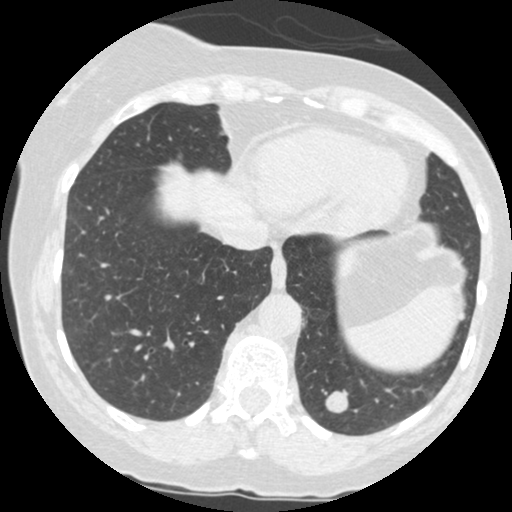
Axial slice 119 of 484 of a chest CT (slice 1 is the lowest), reconstructed with the STANDARD kernel at 120 kVp; 1.25 mm slice thickness and 300 mm image width.
Two pulmonary nodules on this slice, listed from the image's left to its right. (1) Pulmonary nodule outlined by all four readers; box left=325, top=391, right=348, bottom=413 (the union of the readers' outlines on this slice); the four outlines give a longest diameter on this slice between 11.6 and 15.3 mm. Ratings across the readers, for the whole nodule: texture 5/5 (solid) from all four readers; margin 5/5 (circumscribed), all four readers agreeing; sphericity from 3/5 (ovoid) to 5/5 (round) across the four readers; calcification absent from all four readers; internal structure soft tissue, all four readers agreeing; subtlety 5/5, all four readers agreeing; malignancy likelihood rated between 2 and 5 out of 5 by the four readers. (2) Pulmonary nodule at left=458, top=312, right=465, bottom=320 (box = the union of the readers' outlines on this slice), outlined by all four readers, three of them on this slice; median longest diameter on this slice 4.8 mm (readers' outlines 4.5–5.0 mm). Median ratings and the readers' spread, for the whole nodule: texture 5/5 (solid) at the median of four readers, spread 4/5 to 5/5 (solid); margin 4.5/5 at the median of four readers, spread 4/5 to 5/5 (circumscribed); sphericity 4/5 at the median of four readers, spread 3/5 (ovoid) to 5/5 (round); calcification absent from all four readers; internal structure soft tissue, all four readers agreeing; median subtlety 3.5/5 (readers ranged 2–4); median malignancy likelihood 2.5/5 (readers ranged 1–3). Scale key (1–5): texture non-solid→solid, margin indistinct→circumscribed, sphericity linear→round, subtlety extremely subtle→obvious, malignancy likelihood highly unlikely→highly suspicious of cancer. Box edges are in pixels from the top-left corner of the image.